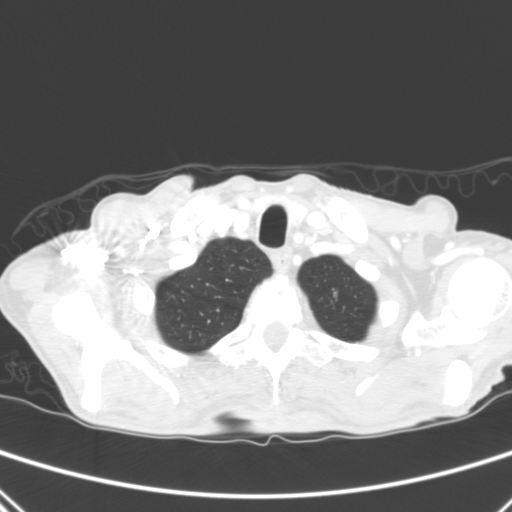
Chest CT, axial plane, 120 kVp, kernel B. Slice 267/290 from the bottom of the scan; thickness 2.00 mm; image width 327 mm.
Pulmonary nodule outlined by one of the four readers; box left=333, top=292, right=337, bottom=298 (that reader's outline on this slice); longest diameter on this slice 4.6 mm. Ratings by that reader, for the whole nodule: texture 5/5 (solid); margin 4/5; sphericity 3/5 (ovoid); calcification absent; internal structure soft tissue; subtlety 5/5; malignancy likelihood 3/5. Scale key (1–5): texture non-solid→solid, margin indistinct→circumscribed, sphericity linear→round, subtlety extremely subtle→obvious, malignancy likelihood highly unlikely→highly suspicious of cancer. Box edges are in pixels from the top-left corner of the image.